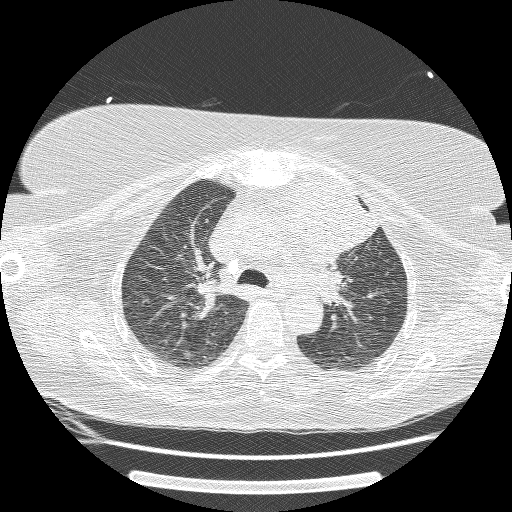
Axial slice 104 of 162 of a chest CT (slice 1 is the lowest), reconstructed with the BONE kernel at 120 kVp; 1.25 mm slice thickness and 360 mm image width.
Pulmonary nodule, outlined by two of the four readers. Box on this slice left=183, top=350, right=191, bottom=358, the union of the readers' outlines on this slice; longest diameter on this slice 6.1 mm on average over the two outlines (5.7–6.5 mm). The readers' prevailing ratings and who disagreed, for the whole nodule: texture split among the readers: 2/5 (one), 4/5 (one); margin 2/5 from both readers; sphericity 4/5 from both readers; calcification split among the readers: absent (one), non-central calcification (one); internal structure soft tissue from both readers; subtlety split among the readers: 1/5 (one), 2/5 (one); malignancy likelihood 2/5 from both readers. Scale key (1–5): texture non-solid→solid, margin indistinct→circumscribed, sphericity linear→round, subtlety extremely subtle→obvious, malignancy likelihood highly unlikely→highly suspicious of cancer. Box edges are in pixels from the top-left corner of the image.